Chest CT, axial plane, 140 kVp, kernel STANDARD. Slice 453/501 from the bottom of the scan; thickness 1.25 mm; image width 360 mm.
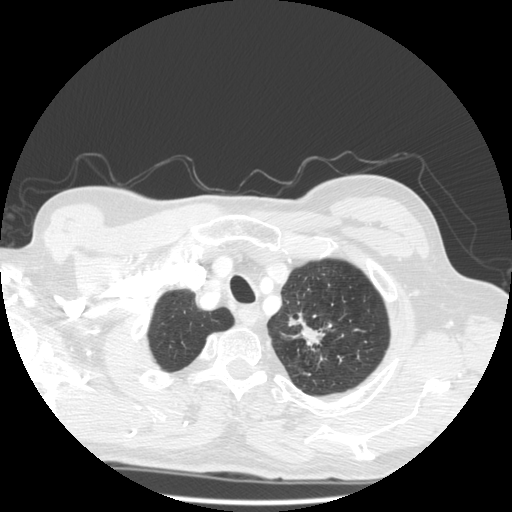
Pulmonary nodule, outlined by three of the four readers. Box on this slice left=288, top=312, right=325, bottom=352, the union of the readers' outlines on this slice; median longest diameter on this slice 26.1 mm (readers' outlines 17.9–30.8 mm). Ratings, median across the readers with their spread, for the whole nodule: texture 5/5 (solid) at the median of three readers, spread 4/5 to 5/5 (solid); margin 3/5 at the median of three readers, spread 1/5 (indistinct) to 5/5 (circumscribed); median sphericity 3/5 (ovoid) (readers ranged 2/5 to 5/5 (round)); calcification absent from all three readers; internal structure soft tissue from all three readers; subtlety 5/5, all three readers agreeing; malignancy likelihood 5/5 at the median of three readers, spread 4–5. Scale key (1–5): texture non-solid→solid, margin indistinct→circumscribed, sphericity linear→round, subtlety extremely subtle→obvious, malignancy likelihood highly unlikely→highly suspicious of cancer. Box edges are in pixels from the top-left corner of the image.